One axial slice (321 of 481, counting up from the lowest) of a chest CT acquired at 120 kVp with the STANDARD kernel; the image is 340 mm wide and the slice is 1.25 mm thick.
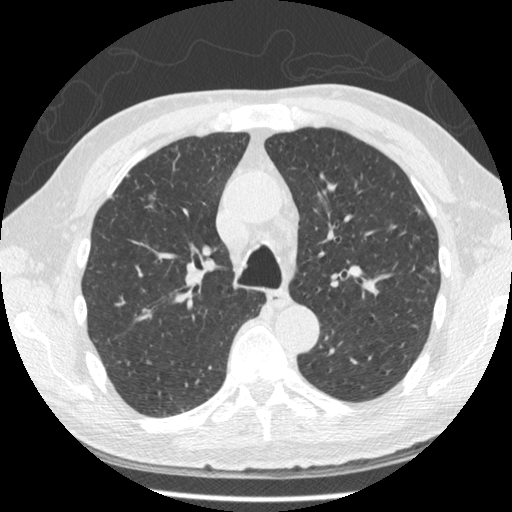
Two pulmonary nodules on this slice, listed from the image's left to its right. (1) Pulmonary nodule outlined by two of the four readers; box left=141, top=191, right=156, bottom=211 (the union of the readers' outlines on this slice); the two outlines give a longest diameter on this slice between 10.1 and 13.9 mm. The readers' ratings, as ranges where they differ, for the whole nodule: texture from 3/5 (part-solid) to 5/5 (solid) across the two readers; margin from 1/5 (indistinct) to 4/5 across the two readers; sphericity 2/5 from both readers; calcification absent, both readers agreeing; internal structure soft tissue from both readers; subtlety from 2/5 to 4/5 across the two readers; malignancy likelihood from 1/5 to 4/5 across the two readers. (2) Pulmonary nodule, outlined by one of the four readers. Box on this slice left=390, top=193, right=395, bottom=197, that reader's outline on this slice; longest diameter on this slice 3.9 mm. That reader's ratings, for the whole nodule: texture 5/5 (solid); margin 5/5 (circumscribed); sphericity 4/5; calcification absent; internal structure soft tissue; subtlety 4/5; malignancy likelihood 3/5. Scale key (1–5): texture non-solid→solid, margin indistinct→circumscribed, sphericity linear→round, subtlety extremely subtle→obvious, malignancy likelihood highly unlikely→highly suspicious of cancer. Box edges are in pixels from the top-left corner of the image.